Axial chest CT slice 136 of 290 (counted from the lowest slice); tube voltage 120 kVp, convolution kernel D; slices 2.00 mm thick, image width 332 mm.
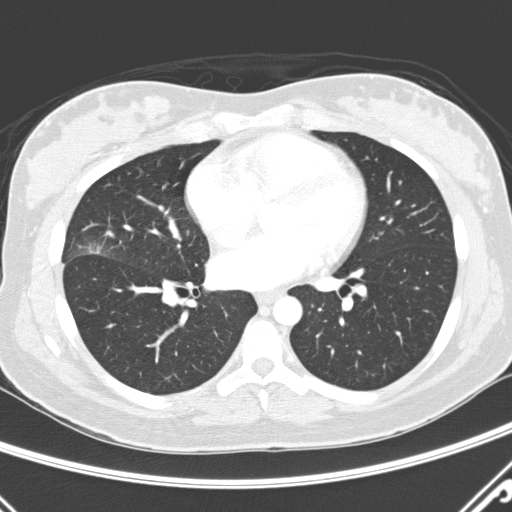
Pulmonary nodule outlined by all four readers, one of them on this slice; box left=82, top=243, right=102, bottom=254 (the one reader's outline on this slice); longest diameter on this slice 13.5 mm. Ratings, median across the readers with their spread, for the whole nodule: texture 4/5 at the median of four readers, spread 3/5 (part-solid) to 5/5 (solid); margin 1.5/5 at the median of four readers, spread 1/5 (indistinct) to 3/5; median sphericity 3/5 (ovoid) (readers ranged 2/5 to 4/5); calcification absent, all four readers agreeing; internal structure soft tissue from all four readers; subtlety 5/5, all four readers agreeing; malignancy likelihood 4/5 at the median of four readers, spread 3–5. Scale key (1–5): texture non-solid→solid, margin indistinct→circumscribed, sphericity linear→round, subtlety extremely subtle→obvious, malignancy likelihood highly unlikely→highly suspicious of cancer. Box edges are in pixels from the top-left corner of the image.